Axial chest CT slice 177 of 267 (counted from the lowest slice); tube voltage 120 kVp, convolution kernel BONE; slices 1.25 mm thick, image width 385 mm.
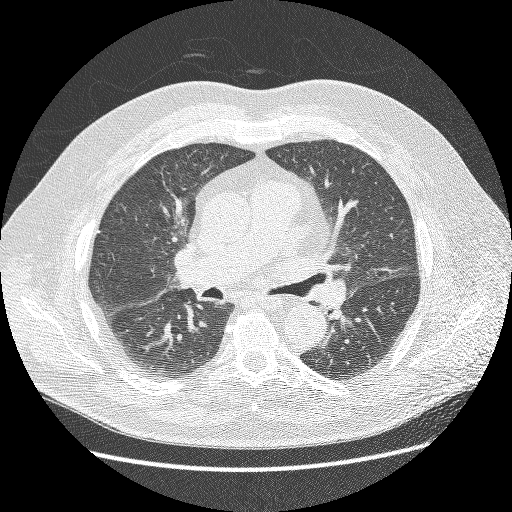
This slice carries no reader outline of a nodule 3 mm or larger.